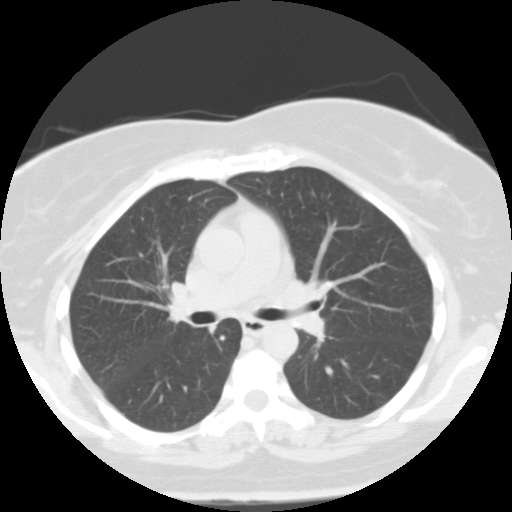
Axial chest CT slice 64 of 105 (counted from the lowest slice); 3.00 mm thick, image width 336 mm. Pulmonary nodule, outlined by two of the four readers. Box on this slice left=219, top=335, right=226, bottom=341, the union of the readers' outlines on this slice; the two outlines give a longest diameter on this slice between 3.8 and 5.3 mm. The readers' ratings, as ranges where they differ, for the whole nodule: texture 5/5 (solid) from both readers; margin from 4/5 to 5/5 (circumscribed) across the two readers; sphericity from 4/5 to 5/5 (round) across the two readers; calcification solid calcification from both readers; internal structure soft tissue, both readers agreeing; subtlety 2–5/5 (the readers disagree); malignancy likelihood 1/5 from both readers. Scale key (1–5): texture non-solid→solid, margin indistinct→circumscribed, sphericity linear→round, subtlety extremely subtle→obvious, malignancy likelihood highly unlikely→highly suspicious of cancer. Box edges are in pixels from the top-left corner of the image.
Scan settings: 135 kVp, FC01 reconstruction kernel.